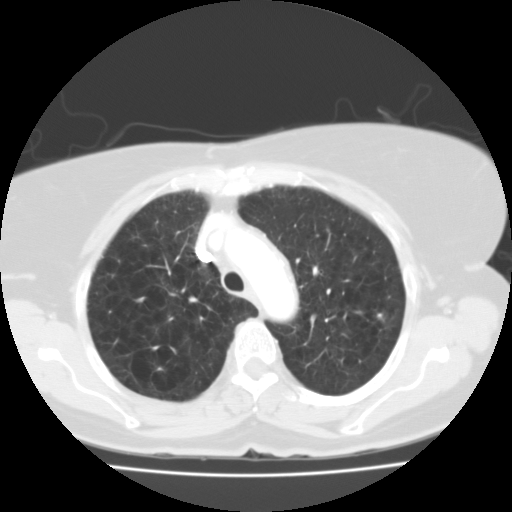
This is axial slice 93 of 118 (slice 1 is the lowest) of a chest CT; the image is 340 mm wide and the slice is 3.00 mm thick. Pulmonary nodule at left=376, top=313, right=384, bottom=322 (box = the one reader's outline on this slice), outlined by all four readers, one of them on this slice; longest diameter on this slice 7.6 mm. Ratings, median across the readers with their spread, for the whole nodule: texture 5/5 (solid) from all four readers; margin 4/5 at the median of four readers, spread 3/5 to 5/5 (circumscribed); sphericity 4/5 at the median of four readers, spread 4/5 to 5/5 (round); calcification absent, all four readers agreeing; internal structure soft tissue, all four readers agreeing; subtlety 5/5, all four readers agreeing; median malignancy likelihood 5/5 (readers ranged 3–5). Scale key (1–5): texture non-solid→solid, margin indistinct→circumscribed, sphericity linear→round, subtlety extremely subtle→obvious, malignancy likelihood highly unlikely→highly suspicious of cancer. Box edges are in pixels from the top-left corner of the image.
Scan settings: 135 kVp, FC01 reconstruction kernel.